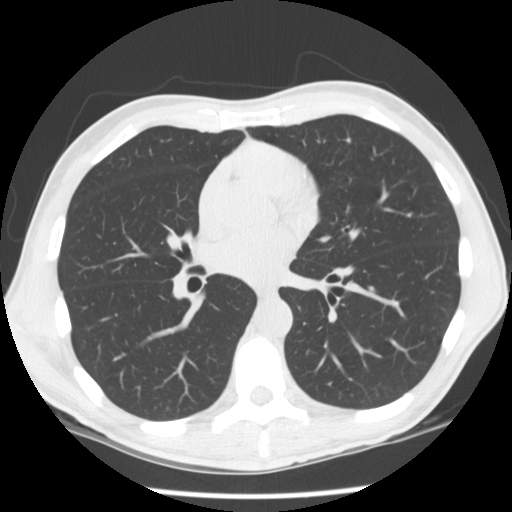
Chest CT, axial plane, 120 kVp, kernel STANDARD. Slice 74/163 from the bottom of the scan; thickness 2.50 mm; image width 340 mm.
Pulmonary nodule at left=455, top=272, right=458, bottom=276 (box = the one reader's outline on this slice), outlined by two of the four readers, one of them on this slice; longest diameter on this slice 3.0 mm. Ratings, median across the readers with their spread, for the whole nodule: texture 5/5 (solid) from both readers; median margin 4.5/5 (readers ranged 4/5 to 5/5 (circumscribed)); sphericity 4.5/5 at the median of two readers, spread 4/5 to 5/5 (round); calcification split among the readers: central calcification (one), absent (one); internal structure soft tissue, both readers agreeing; subtlety 4.5/5 at the median of two readers, spread 4–5; median malignancy likelihood 2/5 (readers ranged 1–3). Scale key (1–5): texture non-solid→solid, margin indistinct→circumscribed, sphericity linear→round, subtlety extremely subtle→obvious, malignancy likelihood highly unlikely→highly suspicious of cancer. Box edges are in pixels from the top-left corner of the image.